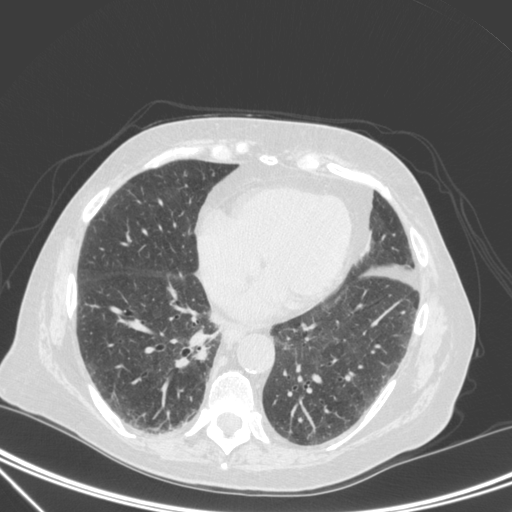
Slice 113/350 of a chest CT, counting up from the lowest; image width 371 mm, slice thickness 1.50 mm. Pulmonary nodule outlined by one of the four readers; box left=195, top=346, right=206, bottom=360 (that reader's outline on this slice); longest diameter on this slice 11.7 mm. Ratings by that reader, for the whole nodule: texture 5/5 (solid); margin 3/5; sphericity 3/5 (ovoid); calcification absent; internal structure soft tissue; subtlety 5/5; malignancy likelihood 4/5. Scale key (1–5): texture non-solid→solid, margin indistinct→circumscribed, sphericity linear→round, subtlety extremely subtle→obvious, malignancy likelihood highly unlikely→highly suspicious of cancer. Box edges are in pixels from the top-left corner of the image.
Tube voltage 120 kVp; convolution kernel C.